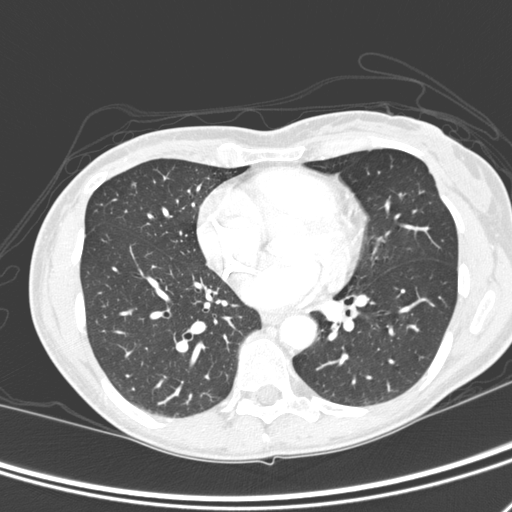
Axial chest CT slice 139 of 290 (counted from the lowest slice); 1.00 mm thick, image width 313 mm. Pulmonary nodule outlined by two of the four readers; box left=131, top=182, right=136, bottom=189 (the union of the readers' outlines on this slice); longest diameter on this slice 4.2 mm on average over the two outlines (3.9–4.5 mm). The readers' prevailing ratings and who disagreed, for the whole nodule: texture 5/5 (solid), both readers agreeing; margin split among the readers: 3/5 (one), 5/5 (circumscribed) (one); sphericity split among the readers: 4/5 (one), 5/5 (round) (one); calcification absent from both readers; internal structure split among the readers: air (one), soft tissue (one); subtlety split among the readers: 2/5 (one), 4/5 (one); malignancy likelihood 3/5, both readers agreeing. Scale key (1–5): texture non-solid→solid, margin indistinct→circumscribed, sphericity linear→round, subtlety extremely subtle→obvious, malignancy likelihood highly unlikely→highly suspicious of cancer. Box edges are in pixels from the top-left corner of the image.
Tube voltage 120 kVp; convolution kernel D.